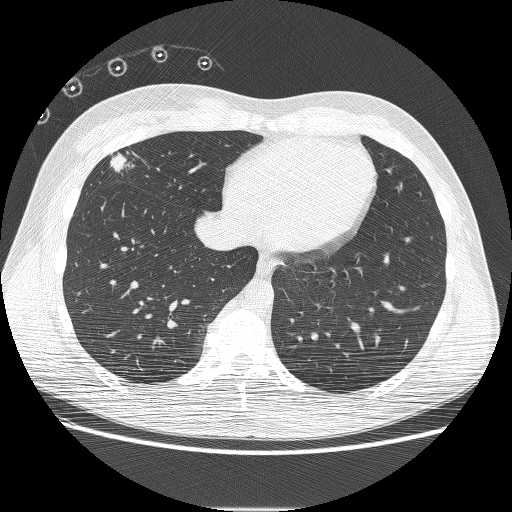
Axial chest CT slice 67 of 230 (counted from the lowest slice); tube voltage 120 kVp, convolution kernel BONE; slices 1.25 mm thick, image width 375 mm.
Pulmonary nodule at left=109, top=152, right=134, bottom=174 (box = the union of the readers' outlines on this slice), outlined by all four readers; median longest diameter on this slice 15.6 mm (readers' outlines 13.4–17.6 mm). Ratings, median across the readers with their spread, for the whole nodule: texture 5/5 (solid), all four readers agreeing; margin 4.5/5 at the median of four readers, spread 3/5 to 5/5 (circumscribed); sphericity 3.5/5 at the median of four readers, spread 3/5 (ovoid) to 4/5; calcification absent, all four readers agreeing; internal structure soft tissue, all four readers agreeing; subtlety 5/5, all four readers agreeing; malignancy likelihood 5/5 at the median of four readers, spread 4–5. Scale key (1–5): texture non-solid→solid, margin indistinct→circumscribed, sphericity linear→round, subtlety extremely subtle→obvious, malignancy likelihood highly unlikely→highly suspicious of cancer. Box edges are in pixels from the top-left corner of the image.